One axial slice (148 of 331, counting up from the lowest) of a chest CT acquired at 130 kVp with the B20s kernel; the image is 254 mm wide and the slice is 1.25 mm thick.
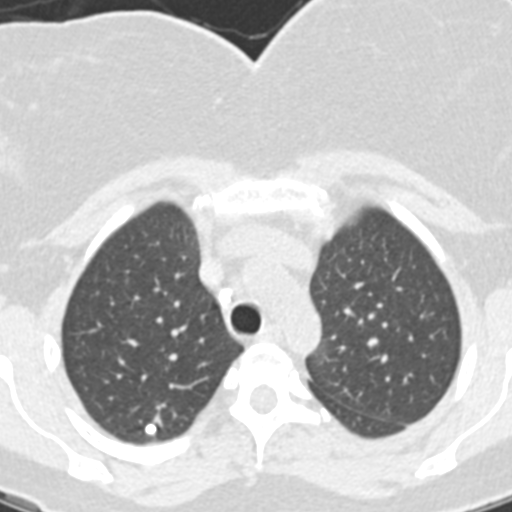
Pulmonary nodule outlined by all four readers; box left=144, top=423, right=157, bottom=435 (the union of the readers' outlines on this slice); longest diameter on this slice 6.2 mm on average over the four outlines (5.8–7.2 mm). The readers' prevailing ratings and who disagreed, for the whole nodule: texture 5/5 (solid), all four readers agreeing; margin 5/5 (circumscribed) from all four readers; most readers (three of four) put sphericity at 5/5 (round), others 4/5 (one); calcification solid calcification by three of four readers, central calcification (one); internal structure soft tissue, all four readers agreeing; subtlety 5/5 by three of four readers; the rest gave 4/5 (one); malignancy likelihood 1/5 from all four readers. Scale key (1–5): texture non-solid→solid, margin indistinct→circumscribed, sphericity linear→round, subtlety extremely subtle→obvious, malignancy likelihood highly unlikely→highly suspicious of cancer. Box edges are in pixels from the top-left corner of the image.